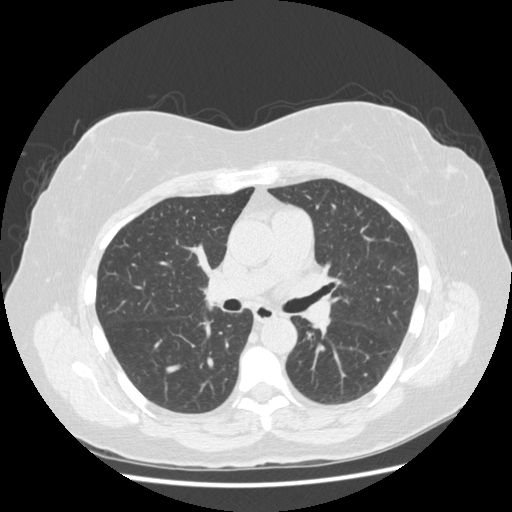
Axial chest CT slice 269 of 481 (counted from the lowest slice); 1.25 mm thick, image width 360 mm. The readers outlined no nodule of 3 mm or more on this slice.
Acquired at 120 kVp and reconstructed with the STANDARD kernel.